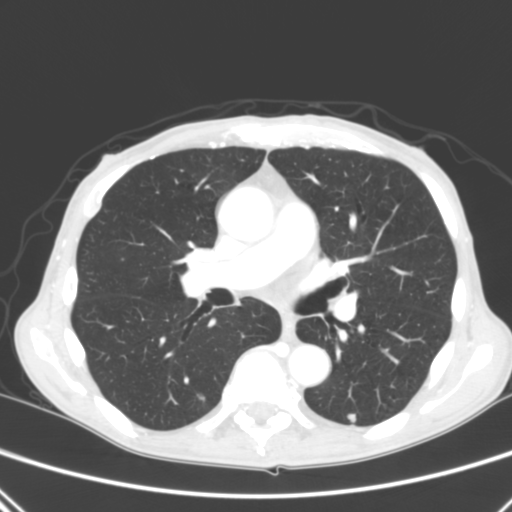
One axial slice (160 of 290, counting up from the lowest) of a chest CT acquired at 120 kVp with the B kernel; the image is 327 mm wide and the slice is 2.00 mm thick.
Two pulmonary nodules on this slice, listed from the image's left to its right. (1) Pulmonary nodule outlined by three of the four readers; box left=197, top=394, right=205, bottom=402 (the union of the readers' outlines on this slice); median longest diameter on this slice 6.4 mm (readers' outlines 6.4–6.8 mm). Median ratings and the readers' spread, for the whole nodule: median texture 5/5 (solid) (readers ranged 3/5 (part-solid) to 5/5 (solid)); margin 3/5 at the median of three readers, spread 2/5 to 4/5; sphericity 3/5 (ovoid) at the median of three readers, spread 2/5 to 4/5; calcification absent from all three readers; internal structure soft tissue from all three readers; median subtlety 4/5 (readers ranged 2–4); median malignancy likelihood 3/5 (readers ranged 2–4). (2) Pulmonary nodule at left=346, top=413, right=357, bottom=424 (box = the union of the readers' outlines on this slice), outlined by all four readers; median longest diameter on this slice 7.1 mm (readers' outlines 6.8–8.3 mm). Median ratings and the readers' spread, for the whole nodule: median texture 5/5 (solid) (readers ranged 4/5 to 5/5 (solid)); median margin 4/5 (readers ranged 2/5 to 4/5); sphericity 3/5 (ovoid) at the median of four readers, spread 3/5 (ovoid) to 4/5; calcification absent, all four readers agreeing; internal structure soft tissue, all four readers agreeing; median subtlety 4.5/5 (readers ranged 4–5); median malignancy likelihood 3/5 (readers ranged 3–4). Scale key (1–5): texture non-solid→solid, margin indistinct→circumscribed, sphericity linear→round, subtlety extremely subtle→obvious, malignancy likelihood highly unlikely→highly suspicious of cancer. Box edges are in pixels from the top-left corner of the image.